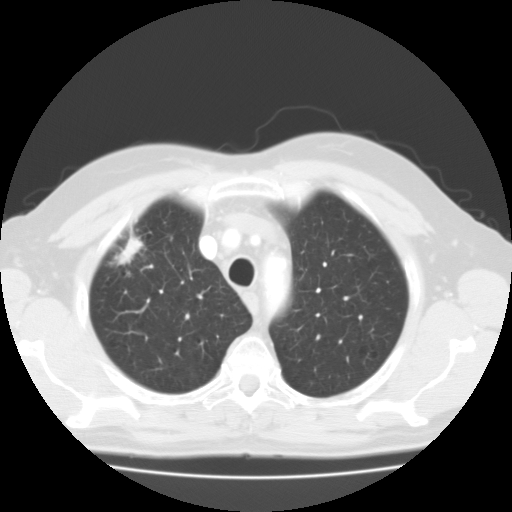
Chest CT, axial plane, 135 kVp, kernel FC01. Slice 89/109 from the bottom of the scan; thickness 3.00 mm; image width 369 mm.
Pulmonary nodule, outlined by three of the four readers. Box on this slice left=114, top=227, right=144, bottom=266, the union of the readers' outlines on this slice; the three outlines give a longest diameter on this slice between 26.2 and 29.8 mm. The readers' ratings, as ranges where they differ, for the whole nodule: texture from 4/5 to 5/5 (solid) across the three readers; margin from 1/5 (indistinct) to 4/5 across the three readers; sphericity from 2/5 to 3/5 (ovoid) across the three readers; calcification absent from all three readers; internal structure soft tissue from all three readers; subtlety 5/5, all three readers agreeing; malignancy likelihood from 3/5 to 5/5 across the three readers. Scale key (1–5): texture non-solid→solid, margin indistinct→circumscribed, sphericity linear→round, subtlety extremely subtle→obvious, malignancy likelihood highly unlikely→highly suspicious of cancer. Box edges are in pixels from the top-left corner of the image.